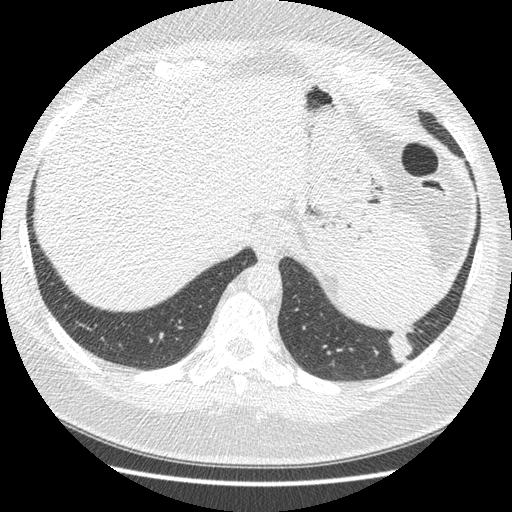
Chest CT, axial plane, 120 kVp, kernel STANDARD. Slice 50/421 from the bottom of the scan; thickness 1.25 mm; image width 360 mm.
Pulmonary nodule, outlined four times (the source holds four more outlines, not used). Box on this slice left=388, top=325, right=414, bottom=365, the union of the readers' outlines on this slice; longest diameter on this slice 24.8–29.0 mm across the four outlines. The readers' ratings, as ranges where they differ, for the whole nodule: texture from 4/5 to 5/5 (solid) across the four readers; margin from 3/5 to 4/5 across the four readers; sphericity from 2/5 to 4/5 across the four readers; calcification absent from all four readers; internal structure soft tissue, all four readers agreeing; subtlety 4–5/5 (the readers disagree); malignancy likelihood from 2/5 to 5/5 across the four readers. Scale key (1–5): texture non-solid→solid, margin indistinct→circumscribed, sphericity linear→round, subtlety extremely subtle→obvious, malignancy likelihood highly unlikely→highly suspicious of cancer. Box edges are in pixels from the top-left corner of the image.